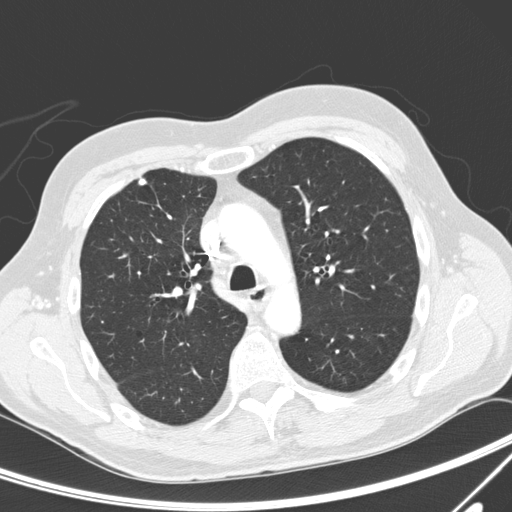
Axial slice 188 of 300 of a chest CT (slice 1 is the lowest), reconstructed with the D kernel at 120 kVp; 2.00 mm slice thickness and 347 mm image width.
Pulmonary nodule outlined by all four readers; box left=138, top=178, right=146, bottom=186 (the union of the readers' outlines on this slice); the four outlines give a longest diameter on this slice between 5.2 and 6.8 mm. Ratings across the readers, for the whole nodule: texture 5/5 (solid), all four readers agreeing; margin from 4/5 to 5/5 (circumscribed) across the four readers; sphericity from 3/5 (ovoid) to 5/5 (round) across the four readers; calcification: solid calcification (three), absent (one); internal structure soft tissue, all four readers agreeing; subtlety 5/5, all four readers agreeing; malignancy likelihood rated between 1 and 3 out of 5 by the four readers. Scale key (1–5): texture non-solid→solid, margin indistinct→circumscribed, sphericity linear→round, subtlety extremely subtle→obvious, malignancy likelihood highly unlikely→highly suspicious of cancer. Box edges are in pixels from the top-left corner of the image.